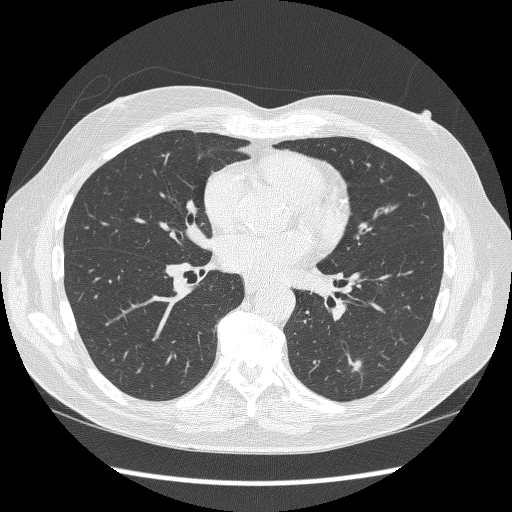
Chest CT, axial plane, 120 kVp, kernel BONE. Slice 164/298 from the bottom of the scan; thickness 1.25 mm; image width 368 mm.
Pulmonary nodule at left=353, top=359, right=363, bottom=372 (box = the union of the readers' outlines on this slice), outlined by three of the four readers; median longest diameter on this slice 8.8 mm (readers' outlines 8.4–11.0 mm). Median ratings and the readers' spread, for the whole nodule: texture 4/5 at the median of three readers, spread 3/5 (part-solid) to 5/5 (solid); margin 3/5 at the median of three readers, spread 2/5 to 4/5; median sphericity 3/5 (ovoid) (readers ranged 2/5 to 3/5 (ovoid)); calcification absent, all three readers agreeing; internal structure soft tissue from all three readers; subtlety 4/5 at the median of three readers, spread 3–4; malignancy likelihood 4/5 at the median of three readers, spread 2–4. Scale key (1–5): texture non-solid→solid, margin indistinct→circumscribed, sphericity linear→round, subtlety extremely subtle→obvious, malignancy likelihood highly unlikely→highly suspicious of cancer. Box edges are in pixels from the top-left corner of the image.